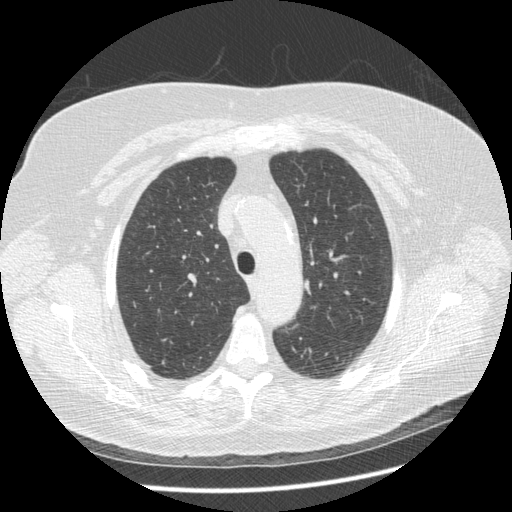
One axial slice (291 of 413, counting up from the lowest) of a chest CT acquired at 120 kVp with the STANDARD kernel; the image is 360 mm wide and the slice is 1.25 mm thick.
Pulmonary nodule, outlined by two of the four readers. Box on this slice left=161, top=359, right=165, bottom=365, the union of the readers' outlines on this slice; the two outlines give a longest diameter on this slice between 3.8 and 5.1 mm. Ratings across the readers, for the whole nodule: texture 5/5 (solid) from both readers; margin from 3/5 to 4/5 across the two readers; sphericity from 2/5 to 3/5 (ovoid) across the two readers; calcification absent, both readers agreeing; internal structure soft tissue, both readers agreeing; subtlety rated between 3 and 4 out of 5 by the two readers; malignancy likelihood 3–5/5 (the readers disagree). Scale key (1–5): texture non-solid→solid, margin indistinct→circumscribed, sphericity linear→round, subtlety extremely subtle→obvious, malignancy likelihood highly unlikely→highly suspicious of cancer. Box edges are in pixels from the top-left corner of the image.